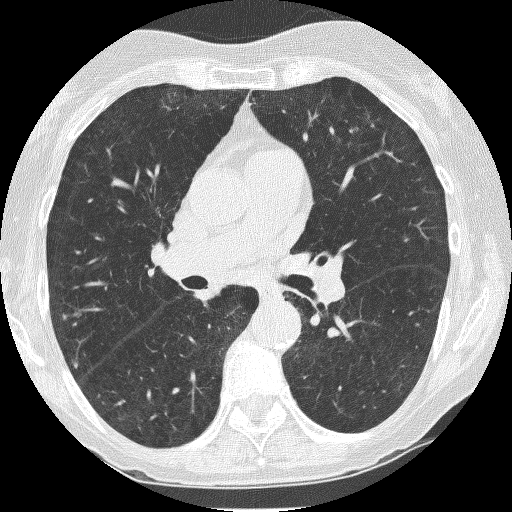
One axial slice (132 of 235, counting up from the lowest) of a chest CT acquired at 120 kVp with the BONE kernel; the image is 275 mm wide and the slice is 1.25 mm thick.
Pulmonary nodule, outlined by two of the four readers, one of them on this slice. Box on this slice left=74, top=311, right=82, bottom=317, the one reader's outline on this slice; longest diameter on this slice 4.8 mm. The readers' ratings, as ranges where they differ, for the whole nodule: texture 5/5 (solid) from both readers; margin from 3/5 to 4/5 across the two readers; sphericity from 3/5 (ovoid) to 4/5 across the two readers; calcification absent from both readers; internal structure soft tissue, both readers agreeing; subtlety 2–3/5 (the readers disagree); malignancy likelihood 3/5 from both readers. Scale key (1–5): texture non-solid→solid, margin indistinct→circumscribed, sphericity linear→round, subtlety extremely subtle→obvious, malignancy likelihood highly unlikely→highly suspicious of cancer. Box edges are in pixels from the top-left corner of the image.